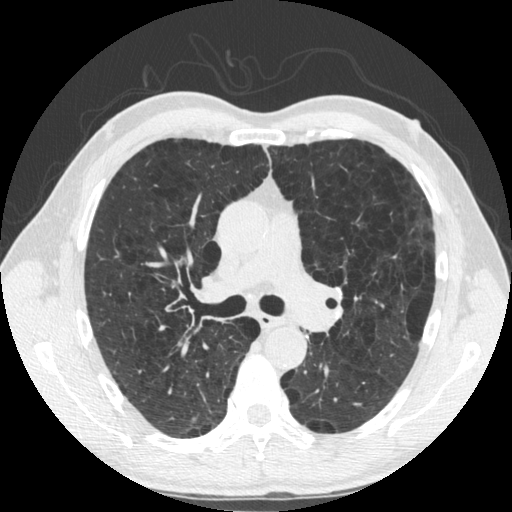
Chest CT, axial plane, 120 kVp, kernel STANDARD. Slice 326/535 from the bottom of the scan; thickness 1.25 mm; image width 340 mm.
Pulmonary nodule, outlined by all four readers, two of them on this slice. Box on this slice left=192, top=417, right=196, bottom=422, the union of the readers' outlines on this slice; longest diameter on this slice 3.8 mm on average over the two outlines (3.8–3.9 mm). The readers' prevailing ratings and who disagreed, for the whole nodule: texture 5/5 (solid), all four readers agreeing; margin 5/5 (circumscribed) from all four readers; sphericity 5/5 (round) by two of four readers; the rest gave 3/5 (ovoid) (one), 4/5 (one); calcification absent by three of four readers, laminated calcification (one); internal structure soft tissue from all four readers; subtlety 5/5 from all four readers; malignancy likelihood 1/5 by two of four readers; the rest gave 4/5 (one), 5/5 (one). Scale key (1–5): texture non-solid→solid, margin indistinct→circumscribed, sphericity linear→round, subtlety extremely subtle→obvious, malignancy likelihood highly unlikely→highly suspicious of cancer. Box edges are in pixels from the top-left corner of the image.